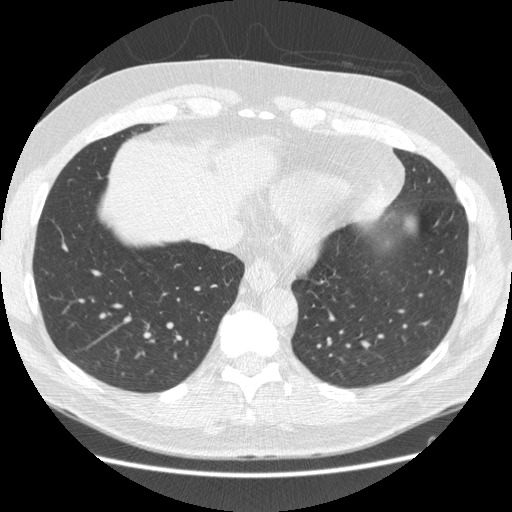
Axial slice 184 of 538 of a chest CT (slice 1 is the lowest), reconstructed with the STANDARD kernel at 120 kVp; 1.25 mm slice thickness and 380 mm image width.
Pulmonary nodule outlined by three of the four readers, one of them on this slice; box left=425, top=350, right=430, bottom=354 (the one reader's outline on this slice); longest diameter on this slice 4.0 mm. The readers' prevailing ratings and who disagreed, for the whole nodule: most readers (two of three) put texture at 5/5 (solid), others 4/5 (one); margin split among the readers: 1/5 (indistinct) (one), 4/5 (one), 5/5 (circumscribed) (one); sphericity split among the readers: 3/5 (ovoid) (one), 4/5 (one), 5/5 (round) (one); calcification absent from all three readers; internal structure soft tissue from all three readers; subtlety split among the readers: 2/5 (one), 3/5 (one), 5/5 (one); malignancy likelihood split among the readers: 2/5 (one), 3/5 (one), 4/5 (one). Scale key (1–5): texture non-solid→solid, margin indistinct→circumscribed, sphericity linear→round, subtlety extremely subtle→obvious, malignancy likelihood highly unlikely→highly suspicious of cancer. Box edges are in pixels from the top-left corner of the image.